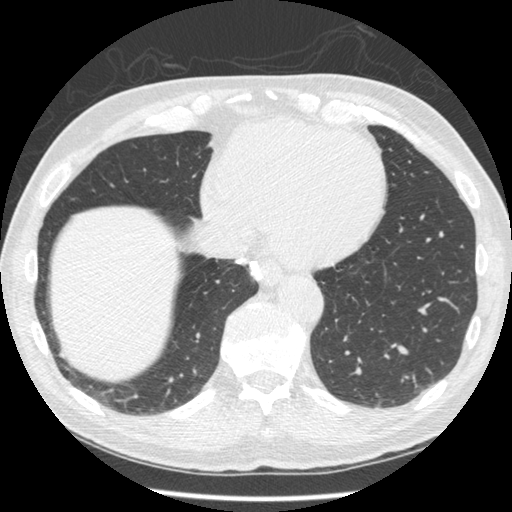
Chest CT, axial plane, 120 kVp, kernel STANDARD. Slice 113/481 from the bottom of the scan; thickness 1.25 mm; image width 340 mm.
Pulmonary nodule outlined by one of the four readers; box left=59, top=354, right=64, bottom=358 (that reader's outline on this slice); longest diameter on this slice 4.3 mm. Ratings by that reader, for the whole nodule: texture 4/5; margin 2/5; sphericity 2/5; calcification absent; internal structure soft tissue; subtlety 1/5; malignancy likelihood 1/5. Scale key (1–5): texture non-solid→solid, margin indistinct→circumscribed, sphericity linear→round, subtlety extremely subtle→obvious, malignancy likelihood highly unlikely→highly suspicious of cancer. Box edges are in pixels from the top-left corner of the image.